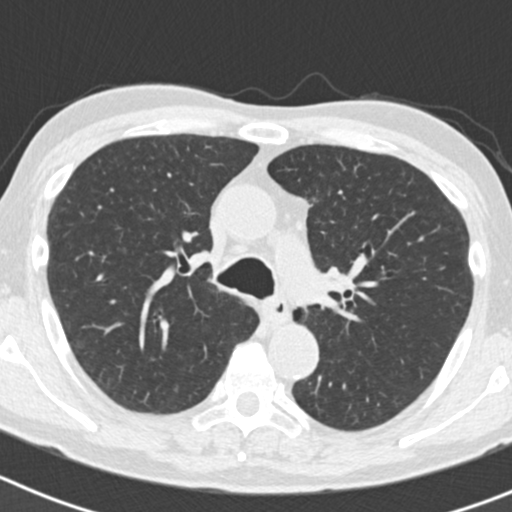
Slice 128/186 of a chest CT, counting up from the lowest; image width 300 mm, slice thickness 2.00 mm. Pulmonary nodule at left=313, top=197, right=318, bottom=202 (box = the one reader's outline on this slice), outlined by two of the four readers, one of them on this slice; longest diameter on this slice 3.8 mm. The readers' prevailing ratings and who disagreed, for the whole nodule: texture split among the readers: 3/5 (part-solid) (one), 5/5 (solid) (one); margin split among the readers: 2/5 (one), 4/5 (one); sphericity 3/5 (ovoid) from both readers; calcification absent from both readers; internal structure soft tissue from both readers; subtlety split among the readers: 3/5 (one), 4/5 (one); malignancy likelihood split among the readers: 3/5 (one), 4/5 (one). Scale key (1–5): texture non-solid→solid, margin indistinct→circumscribed, sphericity linear→round, subtlety extremely subtle→obvious, malignancy likelihood highly unlikely→highly suspicious of cancer. Box edges are in pixels from the top-left corner of the image.
Scan settings: 120 kVp, B30f reconstruction kernel.